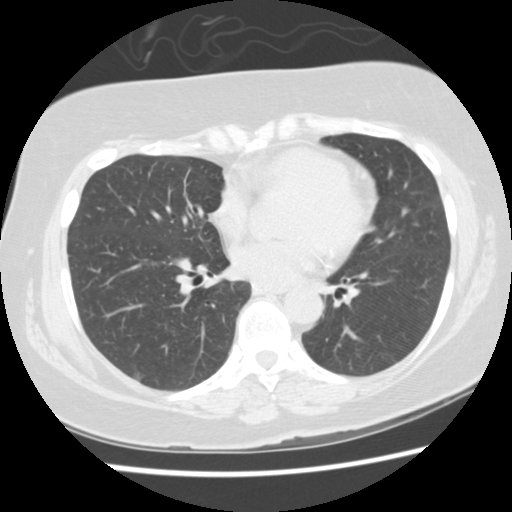
This is axial slice 59 of 145 (slice 1 is the lowest) of a chest CT; the image is 320 mm wide and the slice is 2.50 mm thick. Pulmonary nodule, outlined by one of the four readers. Box on this slice left=133, top=371, right=142, bottom=380, that reader's outline on this slice; longest diameter on this slice 6.4 mm. Ratings by that reader, for the whole nodule: texture 1/5 (non-solid); margin 3/5; sphericity 3/5 (ovoid); calcification absent; internal structure soft tissue; subtlety 5/5; malignancy likelihood 2/5. Scale key (1–5): texture non-solid→solid, margin indistinct→circumscribed, sphericity linear→round, subtlety extremely subtle→obvious, malignancy likelihood highly unlikely→highly suspicious of cancer. Box edges are in pixels from the top-left corner of the image.
Scan settings: 120 kVp, STANDARD reconstruction kernel.